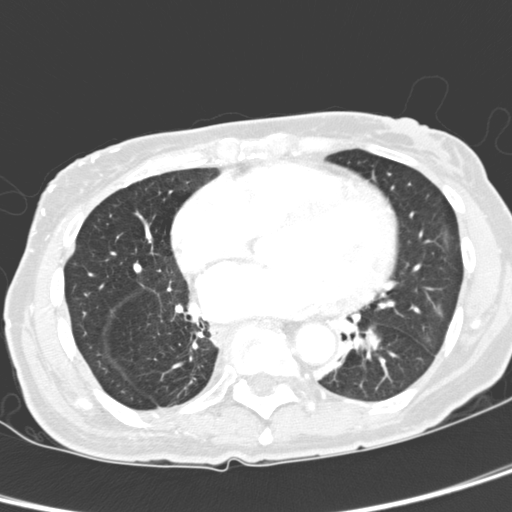
This is axial slice 152 of 321 (slice 1 is the lowest) of a chest CT; the image is 285 mm wide and the slice is 2.00 mm thick. Pulmonary nodule outlined by all four readers, three of them on this slice; box left=362, top=328, right=379, bottom=350 (the union of the readers' outlines on this slice); the three outlines give a longest diameter on this slice between 8.4 and 12.6 mm. The readers' ratings, as ranges where they differ, for the whole nodule: texture from 4/5 to 5/5 (solid) across the four readers; margin from 3/5 to 5/5 (circumscribed) across the four readers; sphericity from 4/5 to 5/5 (round) across the four readers; calcification absent from all four readers; internal structure soft tissue, all four readers agreeing; subtlety rated between 4 and 5 out of 5 by the four readers; malignancy likelihood from 2/5 to 5/5 across the four readers. Scale key (1–5): texture non-solid→solid, margin indistinct→circumscribed, sphericity linear→round, subtlety extremely subtle→obvious, malignancy likelihood highly unlikely→highly suspicious of cancer. Box edges are in pixels from the top-left corner of the image.
Scan settings: 120 kVp, D reconstruction kernel.